One axial slice (72 of 177, counting up from the lowest) of a chest CT acquired at 120 kVp with the B30f kernel; the image is 380 mm wide and the slice is 2.00 mm thick.
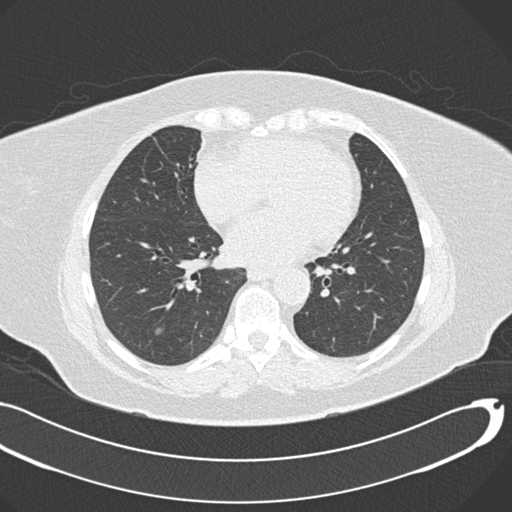
Pulmonary nodule, outlined by three of the four readers. Box on this slice left=153, top=328, right=164, bottom=335, the union of the readers' outlines on this slice; longest diameter on this slice 7.6 mm on average over the three outlines (5.8–9.7 mm). Ratings, by the readers' most common answer with dissent counted, for the whole nodule: texture 1/5 (non-solid) by two of three readers; the rest gave 4/5 (one); margin split among the readers: 1/5 (indistinct) (one), 2/5 (one), 4/5 (one); sphericity 3/5 (ovoid) by two of three readers; the rest gave 4/5 (one); calcification absent from all three readers; internal structure soft tissue, all three readers agreeing; most readers (two of three) put subtlety at 3/5, others 5/5 (one); malignancy likelihood 2/5 by two of three readers; the rest gave 3/5 (one). Scale key (1–5): texture non-solid→solid, margin indistinct→circumscribed, sphericity linear→round, subtlety extremely subtle→obvious, malignancy likelihood highly unlikely→highly suspicious of cancer. Box edges are in pixels from the top-left corner of the image.